Axial chest CT slice 197 of 347 (counted from the lowest slice); tube voltage 120 kVp, convolution kernel B45f; slices 1.00 mm thick, image width 320 mm.
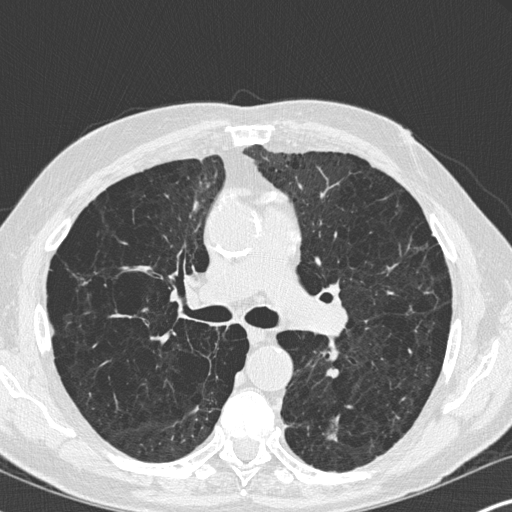
Pulmonary nodule, outlined by all four readers, three of them on this slice. Box on this slice left=325, top=418, right=338, bottom=443, the union of the readers' outlines on this slice; median longest diameter on this slice 13.4 mm (readers' outlines 8.7–14.7 mm). Ratings, median across the readers with their spread, for the whole nodule: texture 5/5 (solid) at the median of four readers, spread 4/5 to 5/5 (solid); margin 3.5/5 at the median of four readers, spread 2/5 to 5/5 (circumscribed); sphericity 3/5 (ovoid) at the median of four readers, spread 2/5 to 4/5; calcification absent, all four readers agreeing; internal structure soft tissue from all four readers; subtlety 4/5 at the median of four readers, spread 4–5; malignancy likelihood 3.5/5 at the median of four readers, spread 3–4. Scale key (1–5): texture non-solid→solid, margin indistinct→circumscribed, sphericity linear→round, subtlety extremely subtle→obvious, malignancy likelihood highly unlikely→highly suspicious of cancer. Box edges are in pixels from the top-left corner of the image.